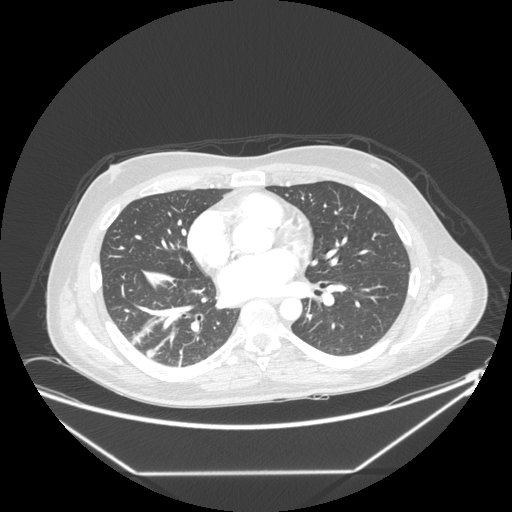
This is axial slice 117 of 246 (slice 1 is the lowest) of a chest CT; the image is 440 mm wide and the slice is 1.25 mm thick. Pulmonary nodule, outlined by all four readers. Box on this slice left=146, top=349, right=156, bottom=358, the union of the readers' outlines on this slice; longest diameter on this slice 8.3 mm on average over the four outlines (7.7–8.8 mm). Ratings, by the readers' most common answer with dissent counted, for the whole nodule: texture 5/5 (solid) from all four readers; margin split among the readers: 4/5 (two), 5/5 (circumscribed) (two); sphericity 5/5 (round) by two of four readers; the rest gave 3/5 (ovoid) (one), 4/5 (one); calcification absent from all four readers; internal structure soft tissue from all four readers; subtlety split among the readers: 3/5 (two), 4/5 (two); most readers (three of four) put malignancy likelihood at 3/5, others 2/5 (one). Scale key (1–5): texture non-solid→solid, margin indistinct→circumscribed, sphericity linear→round, subtlety extremely subtle→obvious, malignancy likelihood highly unlikely→highly suspicious of cancer. Box edges are in pixels from the top-left corner of the image.
Scan settings: 120 kVp, STANDARD reconstruction kernel.